Axial chest CT slice 255 of 321 (counted from the lowest slice); tube voltage 120 kVp, convolution kernel D; slices 2.00 mm thick, image width 285 mm.
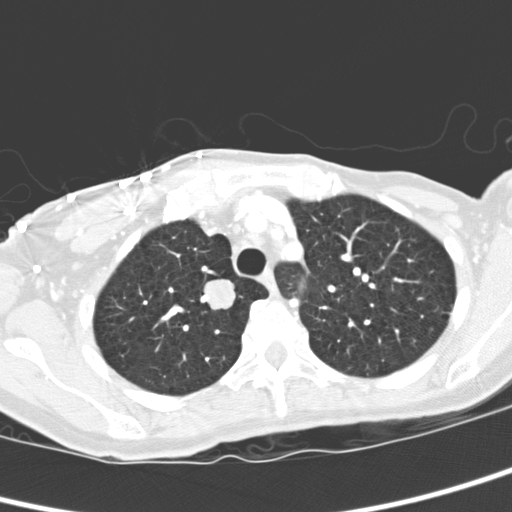
Pulmonary nodule, outlined by all four readers. Box on this slice left=202, top=279, right=237, bottom=311, the union of the readers' outlines on this slice; longest diameter on this slice 19.4 mm on average over the four outlines (18.6–21.2 mm). Ratings, by the readers' most common answer with dissent counted, for the whole nodule: texture 5/5 (solid) from all four readers; most readers (three of four) put margin at 5/5 (circumscribed), others 4/5 (one); sphericity 5/5 (round) by three of four readers; the rest gave 4/5 (one); calcification absent from all four readers; internal structure soft tissue from all four readers; subtlety 5/5 from all four readers; malignancy likelihood 5/5 by two of four readers; the rest gave 3/5 (one), 4/5 (one). Scale key (1–5): texture non-solid→solid, margin indistinct→circumscribed, sphericity linear→round, subtlety extremely subtle→obvious, malignancy likelihood highly unlikely→highly suspicious of cancer. Box edges are in pixels from the top-left corner of the image.